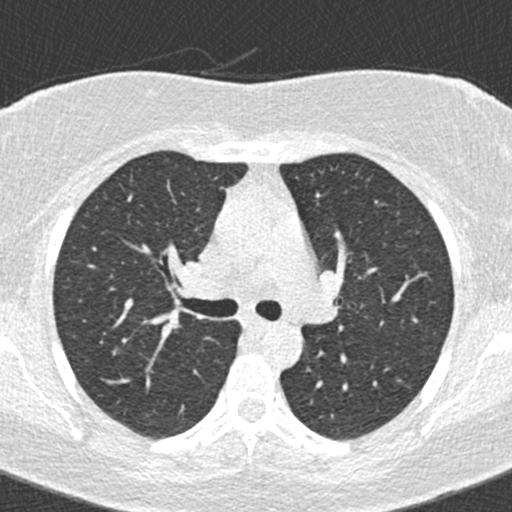
Axial chest CT slice 301 of 456 (counted from the lowest slice); 0.75 mm thick, image width 286 mm. This slice carries no reader outline of a nodule 3 mm or larger.
Tube voltage 120 kVp; convolution kernel B30f.